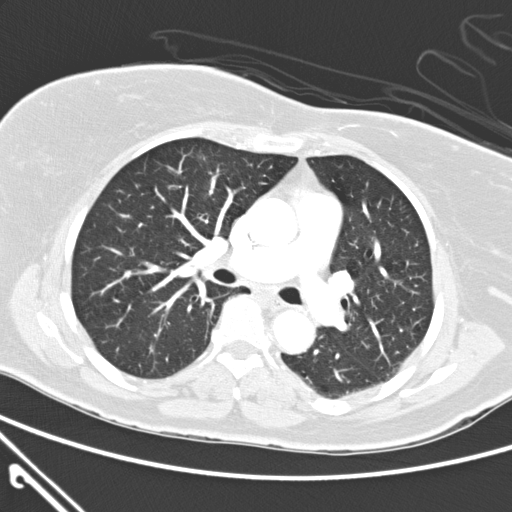
Axial chest CT slice 159 of 300 (counted from the lowest slice); 2.00 mm thick, image width 323 mm. Pulmonary nodule outlined by three of the four readers, two of them on this slice; box left=196, top=154, right=204, bottom=161 (the union of the readers' outlines on this slice); the two outlines give a longest diameter on this slice between 4.2 and 4.9 mm. The readers' ratings, as ranges where they differ, for the whole nodule: texture from 4/5 to 5/5 (solid) across the three readers; margin from 3/5 to 4/5 across the three readers; sphericity 4/5 from all three readers; calcification absent, all three readers agreeing; internal structure soft tissue from all three readers; subtlety 3–5/5 (the readers disagree); malignancy likelihood 2–4/5 (the readers disagree). Scale key (1–5): texture non-solid→solid, margin indistinct→circumscribed, sphericity linear→round, subtlety extremely subtle→obvious, malignancy likelihood highly unlikely→highly suspicious of cancer. Box edges are in pixels from the top-left corner of the image.
Tube voltage 120 kVp; convolution kernel D.